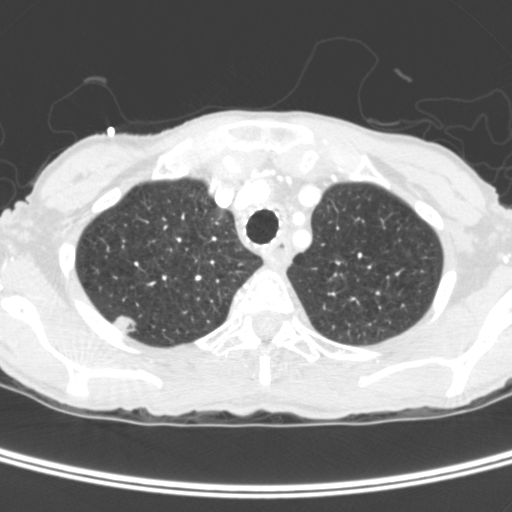
This is axial slice 325 of 400 (slice 1 is the lowest) of a chest CT; the image is 270 mm wide and the slice is 1.50 mm thick. Pulmonary nodule at left=112, top=315, right=137, bottom=334 (box = the union of the readers' outlines on this slice), outlined by three of the four readers; median longest diameter on this slice 13.5 mm (readers' outlines 12.5–13.7 mm). Median ratings and the readers' spread, for the whole nodule: median texture 5/5 (solid) (readers ranged 3/5 (part-solid) to 5/5 (solid)); margin 4/5 from all three readers; median sphericity 5/5 (round) (readers ranged 4/5 to 5/5 (round)); calcification absent from all three readers; internal structure: soft tissue (two), air (one); subtlety 5/5 from all three readers; malignancy likelihood 5/5 at the median of three readers, spread 4–5. Scale key (1–5): texture non-solid→solid, margin indistinct→circumscribed, sphericity linear→round, subtlety extremely subtle→obvious, malignancy likelihood highly unlikely→highly suspicious of cancer. Box edges are in pixels from the top-left corner of the image.
Scan settings: 120 kVp, C reconstruction kernel.